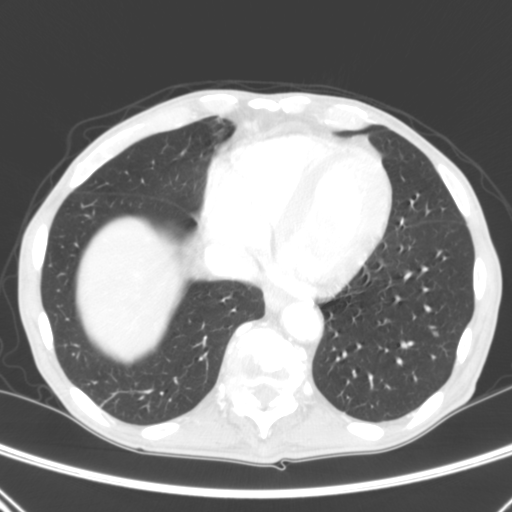
Axial slice 81 of 290 of a chest CT (slice 1 is the lowest), reconstructed with the B kernel at 120 kVp; 2.00 mm slice thickness and 327 mm image width.
Pulmonary nodule, outlined by three of the four readers. Box on this slice left=431, top=330, right=439, bottom=337, the union of the readers' outlines on this slice; the three outlines give a longest diameter on this slice between 4.6 and 6.4 mm. Ratings across the readers, for the whole nodule: texture from 3/5 (part-solid) to 5/5 (solid) across the three readers; margin from 2/5 to 5/5 (circumscribed) across the three readers; sphericity from 3/5 (ovoid) to 4/5 across the three readers; calcification absent from all three readers; internal structure soft tissue from all three readers; subtlety rated between 4 and 5 out of 5 by the three readers; malignancy likelihood rated between 2 and 3 out of 5 by the three readers. Scale key (1–5): texture non-solid→solid, margin indistinct→circumscribed, sphericity linear→round, subtlety extremely subtle→obvious, malignancy likelihood highly unlikely→highly suspicious of cancer. Box edges are in pixels from the top-left corner of the image.